Chest CT, axial plane, 120 kVp, kernel B30f. Slice 240/408 from the bottom of the scan; thickness 0.75 mm; image width 272 mm.
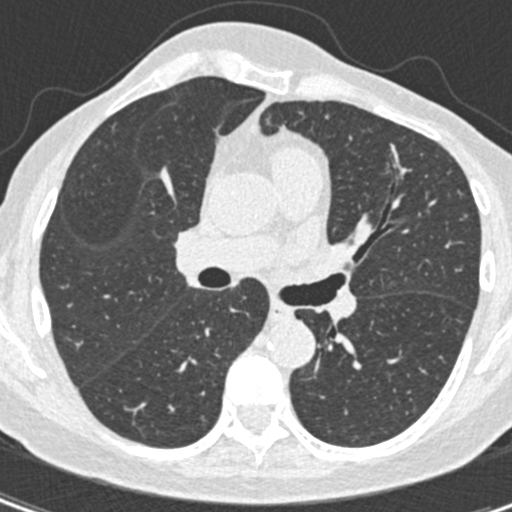
Pulmonary nodule at left=464, top=214, right=468, bottom=217 (box = that reader's outline on this slice), outlined by one of the four readers; longest diameter on this slice 2.7 mm. That reader's ratings, for the whole nodule: texture 5/5 (solid); margin 5/5 (circumscribed); sphericity 5/5 (round); calcification absent; internal structure soft tissue; subtlety 5/5; malignancy likelihood 2/5. Scale key (1–5): texture non-solid→solid, margin indistinct→circumscribed, sphericity linear→round, subtlety extremely subtle→obvious, malignancy likelihood highly unlikely→highly suspicious of cancer. Box edges are in pixels from the top-left corner of the image.